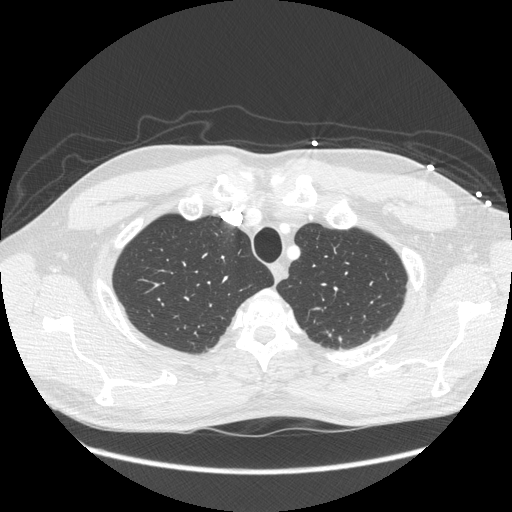
Axial slice 218 of 261 of a chest CT (slice 1 is the lowest), reconstructed with the STANDARD kernel at 120 kVp; 1.25 mm slice thickness and 400 mm image width.
Pulmonary nodule, outlined by one of the four readers. Box on this slice left=338, top=336, right=342, bottom=343, that reader's outline on this slice; longest diameter on this slice 5.7 mm. Ratings by that reader, for the whole nodule: texture 5/5 (solid); margin 4/5; sphericity 3/5 (ovoid); calcification absent; internal structure soft tissue; subtlety 2/5; malignancy likelihood 1/5. Scale key (1–5): texture non-solid→solid, margin indistinct→circumscribed, sphericity linear→round, subtlety extremely subtle→obvious, malignancy likelihood highly unlikely→highly suspicious of cancer. Box edges are in pixels from the top-left corner of the image.